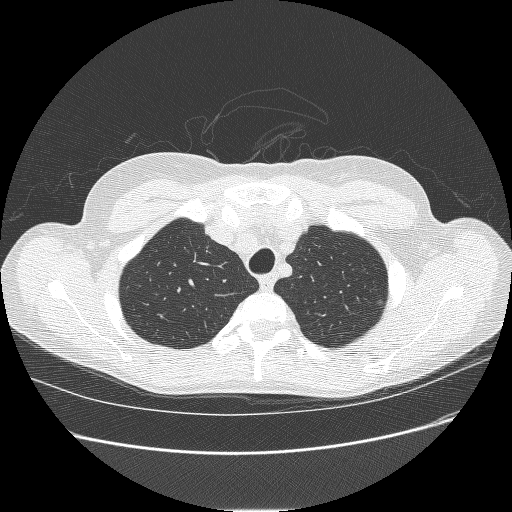
One axial slice (209 of 238, counting up from the lowest) of a chest CT acquired at 120 kVp with the BONE kernel; the image is 360 mm wide and the slice is 1.25 mm thick.
Pulmonary nodule at left=377, top=300, right=382, bottom=305 (box = that reader's outline on this slice), outlined by one of the four readers; longest diameter on this slice 4.1 mm. That reader's ratings, for the whole nodule: texture 1/5 (non-solid); margin 1/5 (indistinct); sphericity 5/5 (round); calcification absent; internal structure soft tissue; subtlety 1/5; malignancy likelihood 3/5. Scale key (1–5): texture non-solid→solid, margin indistinct→circumscribed, sphericity linear→round, subtlety extremely subtle→obvious, malignancy likelihood highly unlikely→highly suspicious of cancer. Box edges are in pixels from the top-left corner of the image.